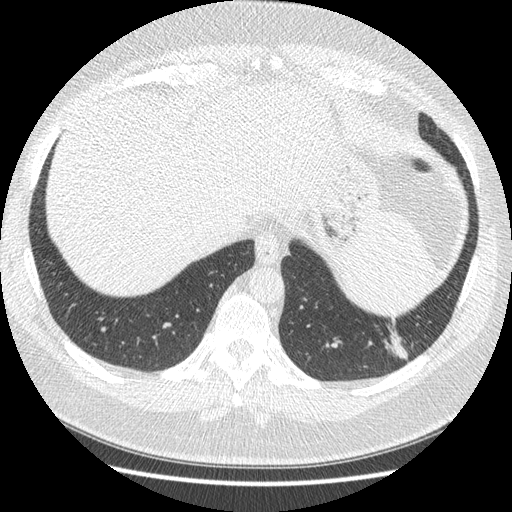
Axial chest CT slice 62 of 421 (counted from the lowest slice); tube voltage 120 kVp, convolution kernel STANDARD; slices 1.25 mm thick, image width 360 mm.
Pulmonary nodule outlined four times (the source holds four more outlines, not used); box left=382, top=317, right=408, bottom=360 (the union of the readers' outlines on this slice); longest diameter on this slice 30.5 mm on average over the four outlines (29.4–30.9 mm). The readers' prevailing ratings and who disagreed, for the whole nodule: texture 5/5 (solid) by three of four readers; the rest gave 4/5 (one); margin 4/5 by three of four readers; the rest gave 3/5 (one); sphericity 2/5 by two of four readers; the rest gave 3/5 (ovoid) (one), 4/5 (one); calcification absent, all four readers agreeing; internal structure soft tissue from all four readers; subtlety 5/5 by three of four readers; the rest gave 4/5 (one); malignancy likelihood split among the readers: 2/5 (one), 3/5 (one), 4/5 (one), 5/5 (one). Scale key (1–5): texture non-solid→solid, margin indistinct→circumscribed, sphericity linear→round, subtlety extremely subtle→obvious, malignancy likelihood highly unlikely→highly suspicious of cancer. Box edges are in pixels from the top-left corner of the image.